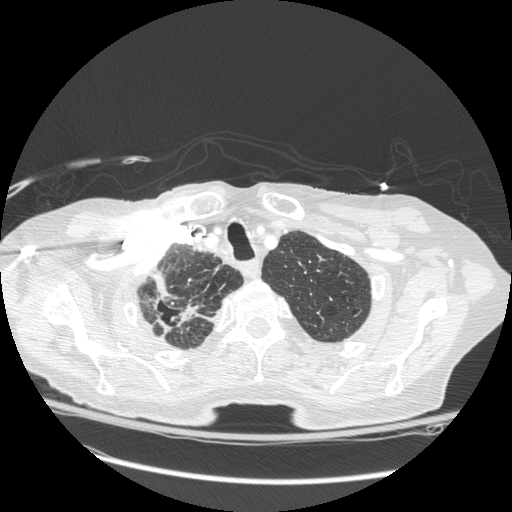
Axial chest CT slice 237 of 272 (counted from the lowest slice); tube voltage 120 kVp, convolution kernel STANDARD; slices 1.25 mm thick, image width 380 mm.
Pulmonary nodule outlined by all four readers, one of them on this slice; box left=152, top=274, right=206, bottom=340 (the one reader's outline on this slice); longest diameter on this slice 49.9 mm. Ratings across the readers, for the whole nodule: texture 5/5 (solid) from all four readers; margin from 3/5 to 5/5 (circumscribed) across the four readers; sphericity from 3/5 (ovoid) to 4/5 across the four readers; calcification absent, all four readers agreeing; internal structure soft tissue, all four readers agreeing; subtlety 5/5 from all four readers; malignancy likelihood rated between 4 and 5 out of 5 by the four readers. Scale key (1–5): texture non-solid→solid, margin indistinct→circumscribed, sphericity linear→round, subtlety extremely subtle→obvious, malignancy likelihood highly unlikely→highly suspicious of cancer. Box edges are in pixels from the top-left corner of the image.